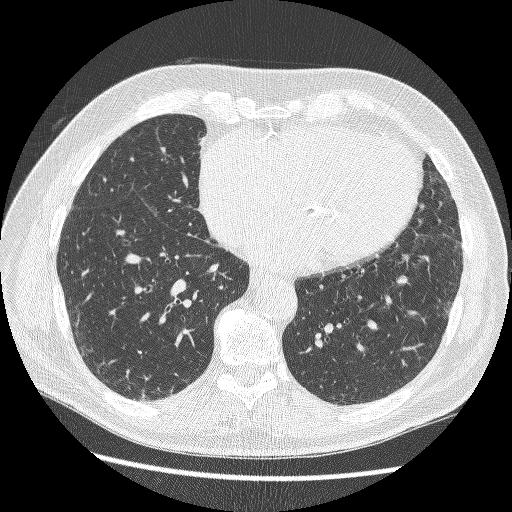
Chest CT, axial plane, 120 kVp, kernel BONE. Slice 100/264 from the bottom of the scan; thickness 1.25 mm; image width 360 mm.
Pulmonary nodule at left=137, top=350, right=143, bottom=355 (box = that reader's outline on this slice), outlined by one of the four readers; longest diameter on this slice 4.4 mm. That reader's ratings, for the whole nodule: texture 5/5 (solid); margin 5/5 (circumscribed); sphericity 5/5 (round); calcification solid calcification; internal structure soft tissue; subtlety 3/5; malignancy likelihood 1/5. Scale key (1–5): texture non-solid→solid, margin indistinct→circumscribed, sphericity linear→round, subtlety extremely subtle→obvious, malignancy likelihood highly unlikely→highly suspicious of cancer. Box edges are in pixels from the top-left corner of the image.